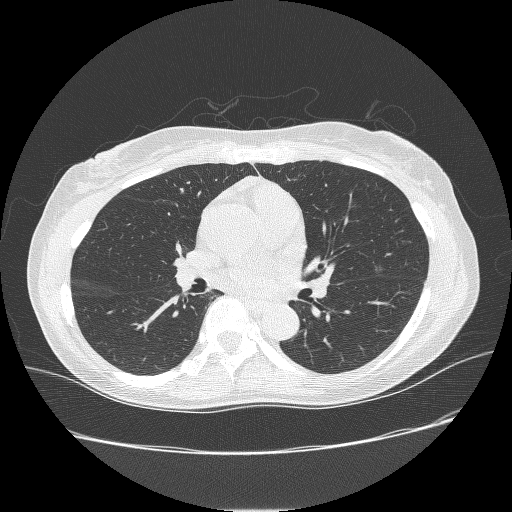
Axial chest CT slice 142 of 238 (counted from the lowest slice); tube voltage 120 kVp, convolution kernel BONE; slices 1.25 mm thick, image width 360 mm.
Two pulmonary nodules are outlined on this slice; from the image's left to its right: (1) Pulmonary nodule outlined by one of the four readers; box left=180, top=188, right=184, bottom=193 (that reader's outline on this slice); longest diameter on this slice 4.5 mm. That reader's ratings, for the whole nodule: texture 1/5 (non-solid); margin 1/5 (indistinct); sphericity 4/5; calcification absent; internal structure soft tissue; subtlety 2/5; malignancy likelihood 4/5. (2) Pulmonary nodule, outlined by three of the four readers. Box on this slice left=374, top=265, right=386, bottom=276, the union of the readers' outlines on this slice; longest diameter on this slice 7.7 mm on average over the three outlines (6.5–9.2 mm). The readers' prevailing ratings and who disagreed, for the whole nodule: most readers (two of three) put texture at 1/5 (non-solid), others 2/5 (one); most readers (two of three) put margin at 1/5 (indistinct), others 2/5 (one); most readers (two of three) put sphericity at 4/5, others 5/5 (round) (one); calcification absent from all three readers; internal structure soft tissue, all three readers agreeing; subtlety 3/5 by two of three readers; the rest gave 4/5 (one); malignancy likelihood 3/5 by two of three readers; the rest gave 4/5 (one). Scale key (1–5): texture non-solid→solid, margin indistinct→circumscribed, sphericity linear→round, subtlety extremely subtle→obvious, malignancy likelihood highly unlikely→highly suspicious of cancer. Box edges are in pixels from the top-left corner of the image.